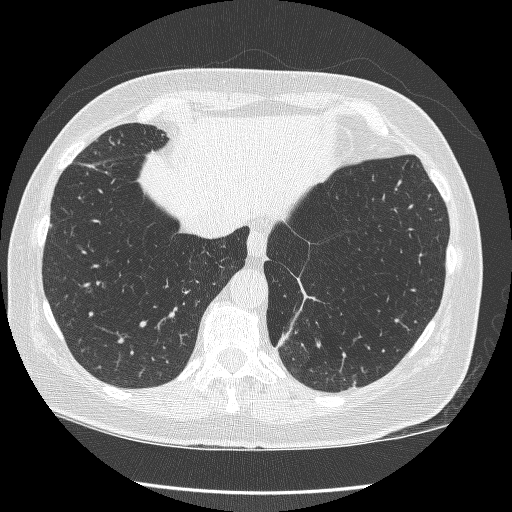
Slice 74/246 of a chest CT, counting up from the lowest; image width 316 mm, slice thickness 1.25 mm. Pulmonary nodule at left=48, top=224, right=52, bottom=228 (box = that reader's outline on this slice), outlined by one of the four readers; longest diameter on this slice 3.1 mm. Ratings by that reader, for the whole nodule: texture 5/5 (solid); margin 5/5 (circumscribed); sphericity 2/5; calcification absent; internal structure soft tissue; subtlety 3/5; malignancy likelihood 2/5. Scale key (1–5): texture non-solid→solid, margin indistinct→circumscribed, sphericity linear→round, subtlety extremely subtle→obvious, malignancy likelihood highly unlikely→highly suspicious of cancer. Box edges are in pixels from the top-left corner of the image.
Scan settings: 120 kVp, BONE reconstruction kernel.